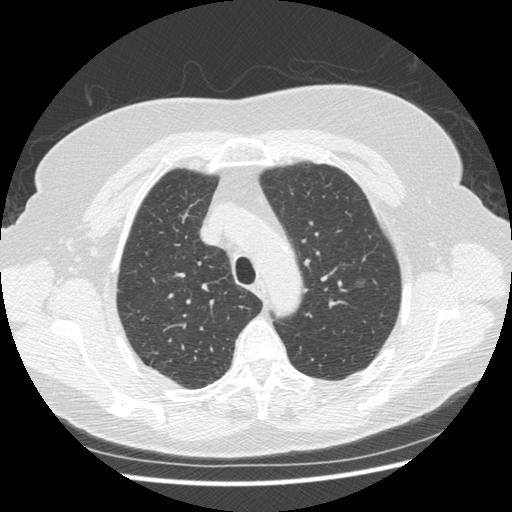
Axial chest CT slice 329 of 413 (counted from the lowest slice); 1.25 mm thick, image width 360 mm. Pulmonary nodule, outlined by two of the four readers. Box on this slice left=355, top=279, right=366, bottom=288, the union of the readers' outlines on this slice; longest diameter on this slice 8.0 mm on average over the two outlines (7.9–8.2 mm). Ratings, by the readers' most common answer with dissent counted, for the whole nodule: texture 1/5 (non-solid) from both readers; margin split among the readers: 1/5 (indistinct) (one), 3/5 (one); sphericity split among the readers: 4/5 (one), 5/5 (round) (one); calcification absent, both readers agreeing; internal structure soft tissue, both readers agreeing; subtlety split among the readers: 1/5 (one), 4/5 (one); malignancy likelihood split among the readers: 3/5 (one), 4/5 (one). Scale key (1–5): texture non-solid→solid, margin indistinct→circumscribed, sphericity linear→round, subtlety extremely subtle→obvious, malignancy likelihood highly unlikely→highly suspicious of cancer. Box edges are in pixels from the top-left corner of the image.
Tube voltage 120 kVp; convolution kernel STANDARD.